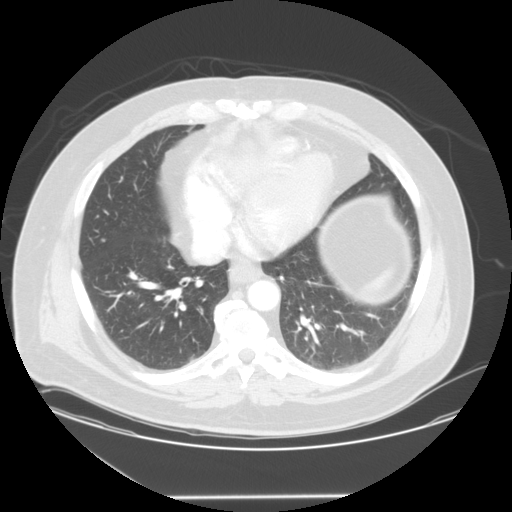
One axial slice (62 of 127, counting up from the lowest) of a chest CT acquired at 120 kVp with the STANDARD kernel; the image is 440 mm wide and the slice is 2.50 mm thick.
Pulmonary nodule, outlined by two of the four readers. Box on this slice left=102, top=239, right=105, bottom=242, the union of the readers' outlines on this slice; median longest diameter on this slice 3.6 mm (readers' outlines 3.6 mm). Ratings, median across the readers with their spread, for the whole nodule: texture 5/5 (solid) from both readers; margin 5/5 (circumscribed) from both readers; sphericity 5/5 (round), both readers agreeing; calcification absent, both readers agreeing; internal structure soft tissue, both readers agreeing; median subtlety 3.5/5 (readers ranged 2–5); malignancy likelihood 2/5, both readers agreeing. Scale key (1–5): texture non-solid→solid, margin indistinct→circumscribed, sphericity linear→round, subtlety extremely subtle→obvious, malignancy likelihood highly unlikely→highly suspicious of cancer. Box edges are in pixels from the top-left corner of the image.